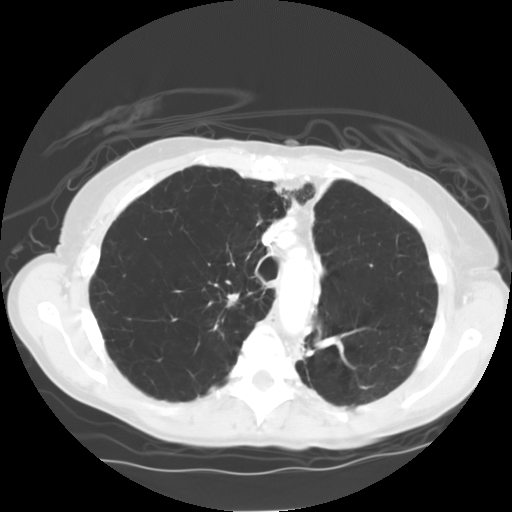
Axial chest CT slice 123 of 154 (counted from the lowest slice); tube voltage 120 kVp, convolution kernel STANDARD; slices 2.50 mm thick, image width 340 mm.
Pulmonary nodule outlined by one of the four readers; box left=228, top=294, right=239, bottom=303 (that reader's outline on this slice); longest diameter on this slice 8.1 mm. That reader's ratings, for the whole nodule: texture 5/5 (solid); margin 4/5; sphericity 4/5; calcification absent; internal structure soft tissue; subtlety 3/5; malignancy likelihood 3/5. Scale key (1–5): texture non-solid→solid, margin indistinct→circumscribed, sphericity linear→round, subtlety extremely subtle→obvious, malignancy likelihood highly unlikely→highly suspicious of cancer. Box edges are in pixels from the top-left corner of the image.